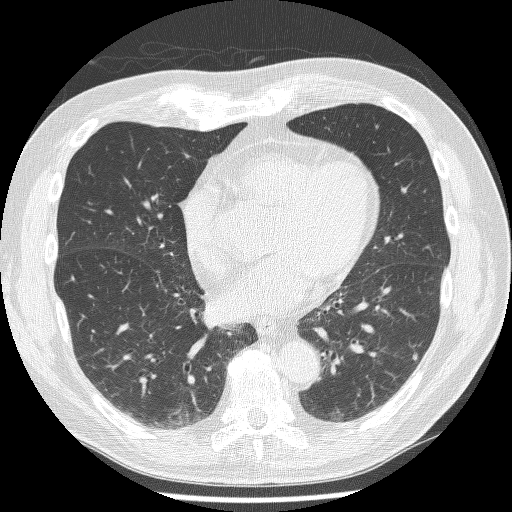
Slice 104/244 of a chest CT, counting up from the lowest; image width 345 mm, slice thickness 1.25 mm. Pulmonary nodule at left=411, top=352, right=418, bottom=361 (box = the union of the readers' outlines on this slice), outlined by all four readers; longest diameter on this slice 5.9 mm on average over the four outlines (5.4–6.4 mm). The readers' prevailing ratings and who disagreed, for the whole nodule: texture 5/5 (solid) from all four readers; margin split among the readers: 4/5 (two), 5/5 (circumscribed) (two); sphericity 4/5 by three of four readers; the rest gave 5/5 (round) (one); calcification absent from all four readers; internal structure soft tissue from all four readers; subtlety 4/5 by two of four readers; the rest gave 3/5 (one), 5/5 (one); malignancy likelihood 3/5 by two of four readers; the rest gave 2/5 (one), 4/5 (one). Scale key (1–5): texture non-solid→solid, margin indistinct→circumscribed, sphericity linear→round, subtlety extremely subtle→obvious, malignancy likelihood highly unlikely→highly suspicious of cancer. Box edges are in pixels from the top-left corner of the image.
Tube voltage 120 kVp; convolution kernel BONE.